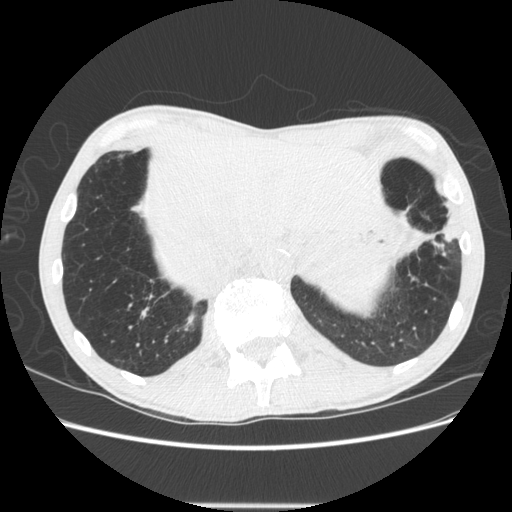
Slice 119/605 of a chest CT, counting up from the lowest; image width 360 mm, slice thickness 1.25 mm. Pulmonary nodule at left=443, top=210, right=461, bottom=241 (box = that reader's outline on this slice), outlined by one of the four readers; longest diameter on this slice 22.3 mm. That reader's ratings, for the whole nodule: texture 4/5; margin 4/5; sphericity 2/5; calcification absent; internal structure soft tissue; subtlety 5/5; malignancy likelihood 4/5. Scale key (1–5): texture non-solid→solid, margin indistinct→circumscribed, sphericity linear→round, subtlety extremely subtle→obvious, malignancy likelihood highly unlikely→highly suspicious of cancer. Box edges are in pixels from the top-left corner of the image.
Tube voltage 120 kVp; convolution kernel STANDARD.